One axial slice (340 of 376, counting up from the lowest) of a chest CT acquired at 120 kVp with the B30f kernel; the image is 236 mm wide and the slice is 0.75 mm thick.
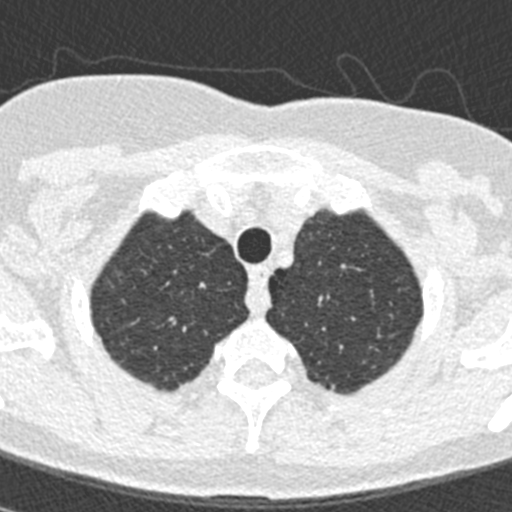
Pulmonary nodule, outlined by one of the four readers. Box on this slice left=178, top=382, right=182, bottom=386, that reader's outline on this slice; longest diameter on this slice 2.3 mm. Ratings by that reader, for the whole nodule: texture 5/5 (solid); margin 4/5; sphericity 4/5; calcification absent; internal structure soft tissue; subtlety 5/5; malignancy likelihood 3/5. Scale key (1–5): texture non-solid→solid, margin indistinct→circumscribed, sphericity linear→round, subtlety extremely subtle→obvious, malignancy likelihood highly unlikely→highly suspicious of cancer. Box edges are in pixels from the top-left corner of the image.